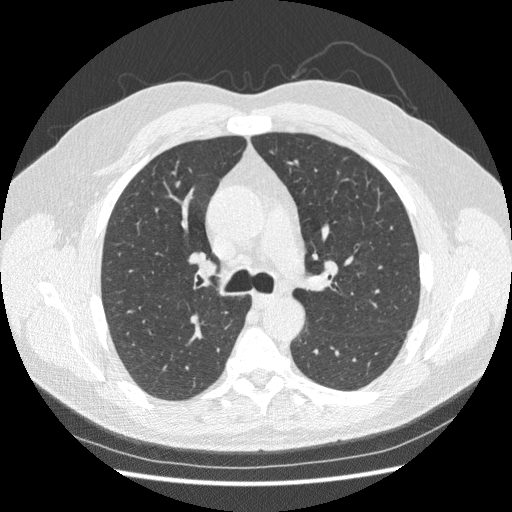
Chest CT, axial plane, 120 kVp, kernel STANDARD. Slice 157/250 from the bottom of the scan; thickness 1.25 mm; image width 360 mm.
Pulmonary nodule, outlined by all four readers. Box on this slice left=174, top=181, right=181, bottom=188, the union of the readers' outlines on this slice; longest diameter on this slice 5.0 mm on average over the four outlines (4.1–6.0 mm). Ratings, by the readers' most common answer with dissent counted, for the whole nodule: texture 5/5 (solid), all four readers agreeing; margin split among the readers: 4/5 (two), 5/5 (circumscribed) (two); sphericity 3/5 (ovoid) by two of four readers; the rest gave 4/5 (one), 5/5 (round) (one); calcification absent from all four readers; internal structure soft tissue, all four readers agreeing; subtlety 3/5 by two of four readers; the rest gave 4/5 (one), 5/5 (one); malignancy likelihood 3/5 by two of four readers; the rest gave 2/5 (one), 4/5 (one). Scale key (1–5): texture non-solid→solid, margin indistinct→circumscribed, sphericity linear→round, subtlety extremely subtle→obvious, malignancy likelihood highly unlikely→highly suspicious of cancer. Box edges are in pixels from the top-left corner of the image.